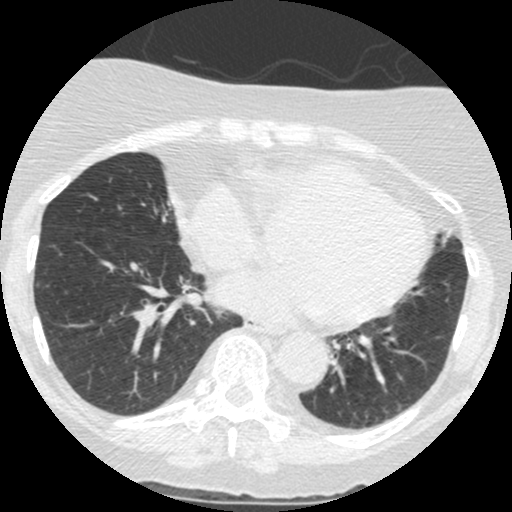
Axial chest CT slice 147 of 426 (counted from the lowest slice); tube voltage 120 kVp, convolution kernel STANDARD; slices 1.25 mm thick, image width 280 mm.
Pulmonary nodule outlined by one of the four readers; box left=34, top=282, right=40, bottom=289 (that reader's outline on this slice); longest diameter on this slice 4.3 mm. That reader's ratings, for the whole nodule: texture 5/5 (solid); margin 5/5 (circumscribed); sphericity 4/5; calcification absent; internal structure soft tissue; subtlety 3/5; malignancy likelihood 2/5. Scale key (1–5): texture non-solid→solid, margin indistinct→circumscribed, sphericity linear→round, subtlety extremely subtle→obvious, malignancy likelihood highly unlikely→highly suspicious of cancer. Box edges are in pixels from the top-left corner of the image.